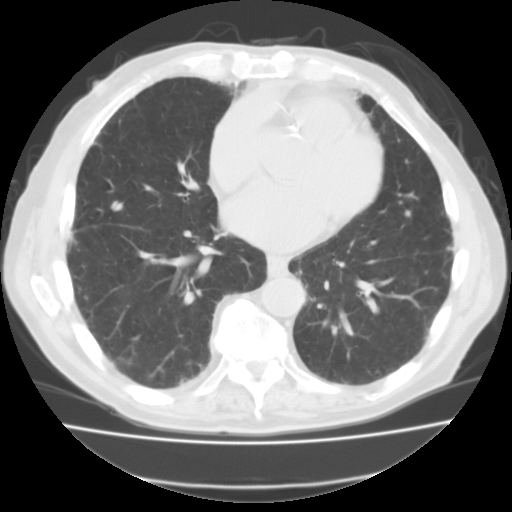
One axial slice (44 of 111, counting up from the lowest) of a chest CT acquired at 135 kVp with the FC01 kernel; the image is 366 mm wide and the slice is 3.00 mm thick.
Pulmonary nodule, outlined by all four readers. Box on this slice left=110, top=200, right=124, bottom=212, the union of the readers' outlines on this slice; median longest diameter on this slice 9.2 mm (readers' outlines 8.7–10.2 mm). Median ratings and the readers' spread, for the whole nodule: texture 5/5 (solid) at the median of four readers, spread 4/5 to 5/5 (solid); median margin 4/5 (readers ranged 3/5 to 5/5 (circumscribed)); median sphericity 4.5/5 (readers ranged 3/5 (ovoid) to 5/5 (round)); calcification absent from all four readers; internal structure soft tissue, all four readers agreeing; median subtlety 4.5/5 (readers ranged 3–5); median malignancy likelihood 3/5 (readers ranged 2–4). Scale key (1–5): texture non-solid→solid, margin indistinct→circumscribed, sphericity linear→round, subtlety extremely subtle→obvious, malignancy likelihood highly unlikely→highly suspicious of cancer. Box edges are in pixels from the top-left corner of the image.